Axial slice 172 of 295 of a chest CT (slice 1 is the lowest), reconstructed with the D kernel at 120 kVp; 2.00 mm slice thickness and 349 mm image width.
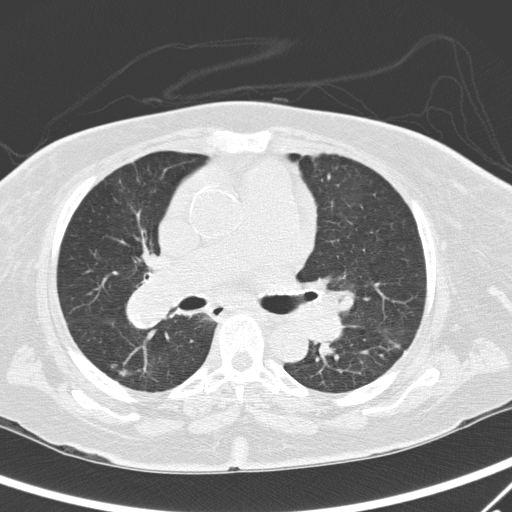
Pulmonary nodule, outlined by one of the four readers. Box on this slice left=111, top=364, right=156, bottom=381, that reader's outline on this slice; longest diameter on this slice 32.6 mm. That reader's ratings, for the whole nodule: texture 4/5; margin 1/5 (indistinct); sphericity 3/5 (ovoid); calcification absent; internal structure soft tissue; subtlety 5/5; malignancy likelihood 5/5. Scale key (1–5): texture non-solid→solid, margin indistinct→circumscribed, sphericity linear→round, subtlety extremely subtle→obvious, malignancy likelihood highly unlikely→highly suspicious of cancer. Box edges are in pixels from the top-left corner of the image.